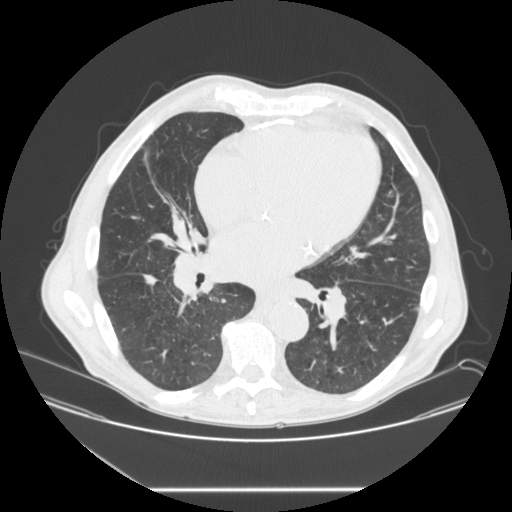
One axial slice (113 of 245, counting up from the lowest) of a chest CT acquired at 120 kVp with the STANDARD kernel; the image is 427 mm wide and the slice is 1.25 mm thick.
Pulmonary nodule at left=142, top=274, right=158, bottom=286 (box = the union of the readers' outlines on this slice), outlined by three of the four readers; median longest diameter on this slice 13.8 mm (readers' outlines 11.2–13.8 mm). Ratings, median across the readers with their spread, for the whole nodule: texture 5/5 (solid) from all three readers; median margin 5/5 (circumscribed) (readers ranged 4/5 to 5/5 (circumscribed)); sphericity 3/5 (ovoid), all three readers agreeing; calcification absent from all three readers; internal structure soft tissue, all three readers agreeing; median subtlety 4/5 (readers ranged 4–5); median malignancy likelihood 3/5 (readers ranged 2–3). Scale key (1–5): texture non-solid→solid, margin indistinct→circumscribed, sphericity linear→round, subtlety extremely subtle→obvious, malignancy likelihood highly unlikely→highly suspicious of cancer. Box edges are in pixels from the top-left corner of the image.